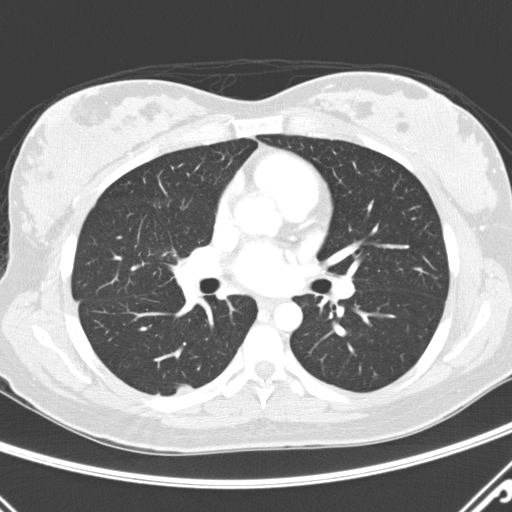
One axial slice (163 of 290, counting up from the lowest) of a chest CT acquired at 120 kVp with the D kernel; the image is 332 mm wide and the slice is 2.00 mm thick.
Pulmonary nodule at left=175, top=386, right=193, bottom=394 (box = that reader's outline on this slice), outlined by one of the four readers; longest diameter on this slice 12.3 mm. That reader's ratings, for the whole nodule: texture 4/5; margin 4/5; sphericity 3/5 (ovoid); calcification absent; internal structure soft tissue; subtlety 5/5; malignancy likelihood 3/5. Scale key (1–5): texture non-solid→solid, margin indistinct→circumscribed, sphericity linear→round, subtlety extremely subtle→obvious, malignancy likelihood highly unlikely→highly suspicious of cancer. Box edges are in pixels from the top-left corner of the image.